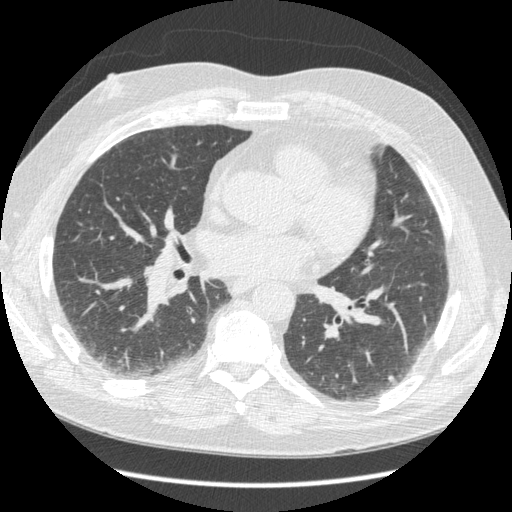
Axial slice 190 of 429 of a chest CT (slice 1 is the lowest), reconstructed with the STANDARD kernel at 120 kVp; 1.25 mm slice thickness and 360 mm image width.
Pulmonary nodule at left=387, top=375, right=395, bottom=382 (box = the union of the readers' outlines on this slice), outlined by three of the four readers; median longest diameter on this slice 6.0 mm (readers' outlines 6.0 mm). Median ratings and the readers' spread, for the whole nodule: texture 5/5 (solid), all three readers agreeing; median margin 5/5 (circumscribed) (readers ranged 4/5 to 5/5 (circumscribed)); sphericity 5/5 (round) at the median of three readers, spread 3/5 (ovoid) to 5/5 (round); calcification: absent (two), non-central calcification (one); internal structure soft tissue, all three readers agreeing; subtlety 4/5 at the median of three readers, spread 2–5; malignancy likelihood 2/5 at the median of three readers, spread 2–4. Scale key (1–5): texture non-solid→solid, margin indistinct→circumscribed, sphericity linear→round, subtlety extremely subtle→obvious, malignancy likelihood highly unlikely→highly suspicious of cancer. Box edges are in pixels from the top-left corner of the image.